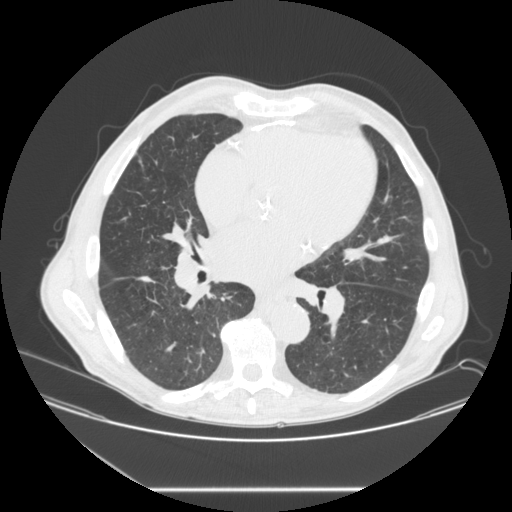
One axial slice (116 of 245, counting up from the lowest) of a chest CT acquired at 120 kVp with the STANDARD kernel; the image is 427 mm wide and the slice is 1.25 mm thick.
Pulmonary nodule outlined by three of the four readers; box left=138, top=276, right=156, bottom=283 (the union of the readers' outlines on this slice); longest diameter on this slice 11.1 mm on average over the three outlines (6.7–15.6 mm). Ratings, by the readers' most common answer with dissent counted, for the whole nodule: texture 5/5 (solid), all three readers agreeing; most readers (two of three) put margin at 5/5 (circumscribed), others 4/5 (one); sphericity 3/5 (ovoid) from all three readers; calcification absent from all three readers; internal structure soft tissue from all three readers; subtlety 4/5 by two of three readers; the rest gave 5/5 (one); malignancy likelihood 3/5 by two of three readers; the rest gave 2/5 (one). Scale key (1–5): texture non-solid→solid, margin indistinct→circumscribed, sphericity linear→round, subtlety extremely subtle→obvious, malignancy likelihood highly unlikely→highly suspicious of cancer. Box edges are in pixels from the top-left corner of the image.